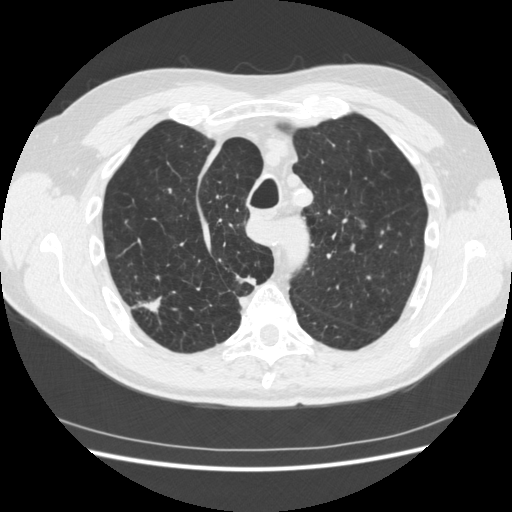
Chest CT, axial plane, 120 kVp, kernel STANDARD. Slice 349/481 from the bottom of the scan; thickness 1.25 mm; image width 360 mm.
Two pulmonary nodules are outlined on this slice; from the image's left to its right: (1) Pulmonary nodule at left=132, top=295, right=164, bottom=315 (box = the union of the readers' outlines on this slice), outlined by all four readers; median longest diameter on this slice 19.4 mm (readers' outlines 17.4–23.6 mm). Median ratings and the readers' spread, for the whole nodule: texture 5/5 (solid) at the median of four readers, spread 4/5 to 5/5 (solid); margin 2.5/5 at the median of four readers, spread 1/5 (indistinct) to 4/5; sphericity 3.5/5 at the median of four readers, spread 2/5 to 5/5 (round); calcification absent, all four readers agreeing; internal structure soft tissue, all four readers agreeing; subtlety 5/5 from all four readers; malignancy likelihood 5/5 at the median of four readers, spread 4–5. (2) Pulmonary nodule, outlined by three of the four readers. Box on this slice left=238, top=275, right=256, bottom=286, the union of the readers' outlines on this slice; median longest diameter on this slice 8.8 mm (readers' outlines 7.6–13.0 mm). Median ratings and the readers' spread, for the whole nodule: texture 5/5 (solid) from all three readers; median margin 4/5 (readers ranged 1/5 (indistinct) to 4/5); sphericity 3/5 (ovoid) at the median of three readers, spread 2/5 to 3/5 (ovoid); calcification absent, all three readers agreeing; internal structure soft tissue from all three readers; subtlety 5/5 at the median of three readers, spread 4–5; median malignancy likelihood 5/5 (readers ranged 3–5). Scale key (1–5): texture non-solid→solid, margin indistinct→circumscribed, sphericity linear→round, subtlety extremely subtle→obvious, malignancy likelihood highly unlikely→highly suspicious of cancer. Box edges are in pixels from the top-left corner of the image.